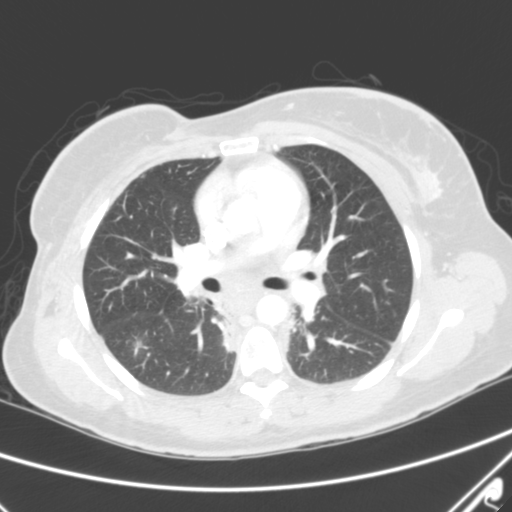
Axial chest CT slice 155 of 263 (counted from the lowest slice); tube voltage 120 kVp, convolution kernel B; slices 2.00 mm thick, image width 340 mm.
Pulmonary nodule outlined two times (the source holds three more outlines, not used); box left=127, top=331, right=147, bottom=349 (the union of the readers' outlines on this slice); longest diameter on this slice 12.6 mm on average over the two outlines (10.3–14.9 mm). The readers' prevailing ratings and who disagreed, for the whole nodule: texture split among the readers: 1/5 (non-solid) (one), 3/5 (part-solid) (one); margin split among the readers: 2/5 (one), 3/5 (one); sphericity split among the readers: 3/5 (ovoid) (one), 4/5 (one); calcification absent from both readers; internal structure soft tissue, both readers agreeing; subtlety 3/5, both readers agreeing; malignancy likelihood split among the readers: 2/5 (one), 4/5 (one). Scale key (1–5): texture non-solid→solid, margin indistinct→circumscribed, sphericity linear→round, subtlety extremely subtle→obvious, malignancy likelihood highly unlikely→highly suspicious of cancer. Box edges are in pixels from the top-left corner of the image.